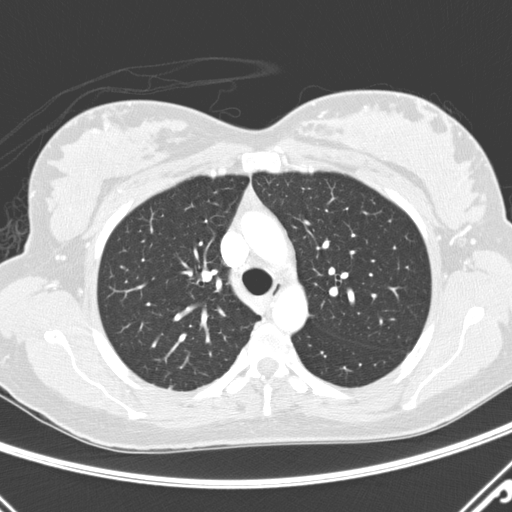
This is axial slice 207 of 290 (slice 1 is the lowest) of a chest CT; the image is 332 mm wide and the slice is 2.00 mm thick. Pulmonary nodule at left=168, top=385, right=173, bottom=390 (box = that reader's outline on this slice), outlined by one of the four readers; longest diameter on this slice 3.8 mm. That reader's ratings, for the whole nodule: texture 4/5; margin 4/5; sphericity 4/5; calcification absent; internal structure soft tissue; subtlety 5/5; malignancy likelihood 3/5. Scale key (1–5): texture non-solid→solid, margin indistinct→circumscribed, sphericity linear→round, subtlety extremely subtle→obvious, malignancy likelihood highly unlikely→highly suspicious of cancer. Box edges are in pixels from the top-left corner of the image.
Acquired at 120 kVp and reconstructed with the D kernel.